Axial slice 218 of 290 of a chest CT (slice 1 is the lowest), reconstructed with the B kernel at 120 kVp; 2.00 mm slice thickness and 327 mm image width.
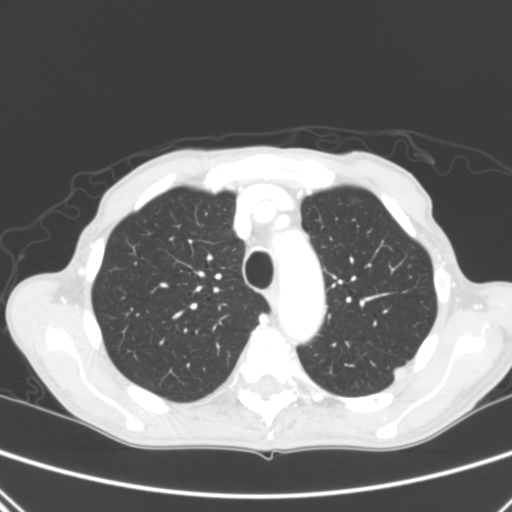
Pulmonary nodule, outlined by all four readers. Box on this slice left=392, top=365, right=408, bottom=380, the union of the readers' outlines on this slice; the four outlines give a longest diameter on this slice between 8.7 and 10.9 mm. Ratings across the readers, for the whole nodule: texture from 4/5 to 5/5 (solid) across the four readers; margin from 4/5 to 5/5 (circumscribed) across the four readers; sphericity from 3/5 (ovoid) to 5/5 (round) across the four readers; calcification: absent (three), laminated calcification (one); internal structure soft tissue from all four readers; subtlety 4–5/5 (the readers disagree); malignancy likelihood rated between 2 and 5 out of 5 by the four readers. Scale key (1–5): texture non-solid→solid, margin indistinct→circumscribed, sphericity linear→round, subtlety extremely subtle→obvious, malignancy likelihood highly unlikely→highly suspicious of cancer. Box edges are in pixels from the top-left corner of the image.